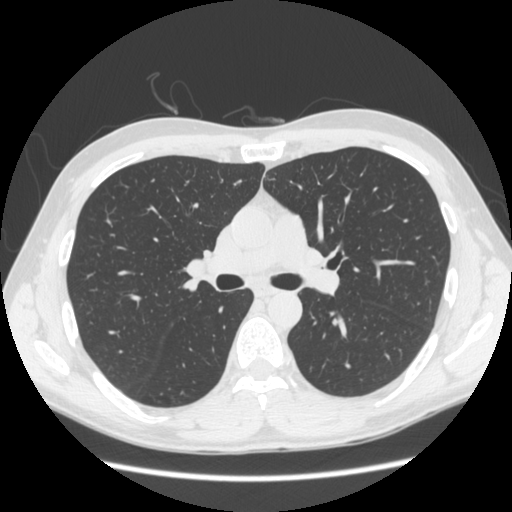
Axial slice 180 of 293 of a chest CT (slice 1 is the lowest), reconstructed with the STANDARD kernel at 120 kVp; 1.25 mm slice thickness and 353 mm image width.
None of the four readers outlined a nodule of 3 mm or more on this slice.